Chest CT, axial plane, 120 kVp, kernel LUNG. Slice 88/133 from the bottom of the scan; thickness 2.50 mm; image width 360 mm.
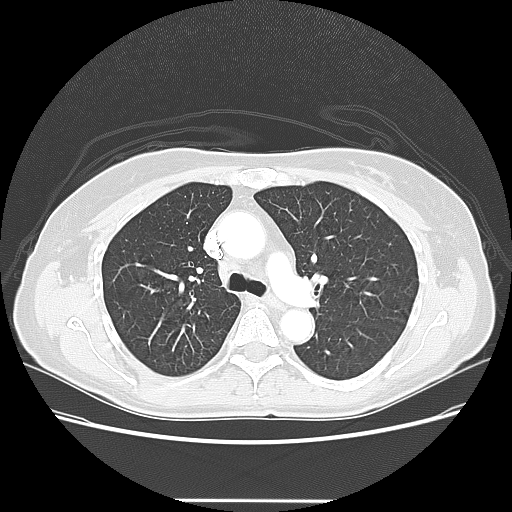
No nodule 3 mm or larger was outlined here by any reader.